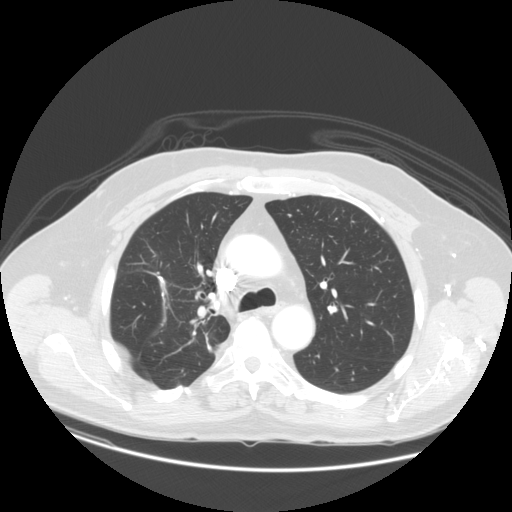
Axial chest CT slice 88 of 140 (counted from the lowest slice); 2.50 mm thick, image width 420 mm. Pulmonary nodule at left=221, top=218, right=226, bottom=222 (box = the one reader's outline on this slice), outlined by all four readers, one of them on this slice; longest diameter on this slice 5.3 mm. Ratings, median across the readers with their spread, for the whole nodule: texture 5/5 (solid) from all four readers; margin 5/5 (circumscribed) from all four readers; median sphericity 4.5/5 (readers ranged 4/5 to 5/5 (round)); calcification absent from all four readers; internal structure soft tissue, all four readers agreeing; subtlety 4/5 at the median of four readers, spread 3–5; malignancy likelihood 3.5/5 at the median of four readers, spread 2–5. Scale key (1–5): texture non-solid→solid, margin indistinct→circumscribed, sphericity linear→round, subtlety extremely subtle→obvious, malignancy likelihood highly unlikely→highly suspicious of cancer. Box edges are in pixels from the top-left corner of the image.
Tube voltage 120 kVp; convolution kernel STANDARD.